Chest CT, axial plane, 135 kVp, kernel FC01. Slice 55/129 from the bottom of the scan; thickness 3.00 mm; image width 339 mm.
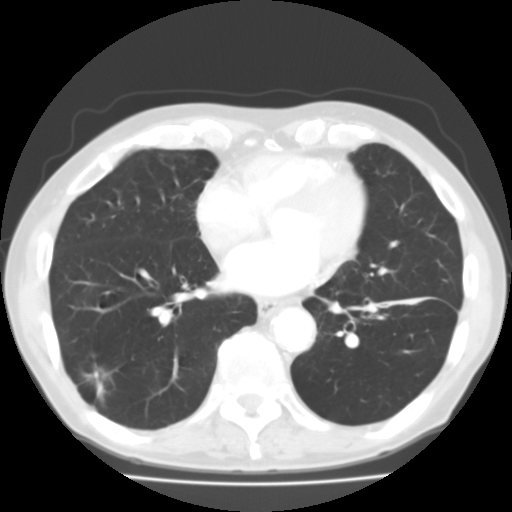
Pulmonary nodule outlined by two of the four readers; box left=79, top=363, right=119, bottom=410 (the union of the readers' outlines on this slice); median longest diameter on this slice 31.0 mm (readers' outlines 29.9–32.2 mm). Median ratings and the readers' spread, for the whole nodule: median texture 3.5/5 (readers ranged 3/5 (part-solid) to 4/5); median margin 2.5/5 (readers ranged 1/5 (indistinct) to 4/5); median sphericity 4/5 (readers ranged 3/5 (ovoid) to 5/5 (round)); calcification absent from both readers; internal structure soft tissue, both readers agreeing; subtlety 5/5 from both readers; median malignancy likelihood 3.5/5 (readers ranged 3–4). Scale key (1–5): texture non-solid→solid, margin indistinct→circumscribed, sphericity linear→round, subtlety extremely subtle→obvious, malignancy likelihood highly unlikely→highly suspicious of cancer. Box edges are in pixels from the top-left corner of the image.